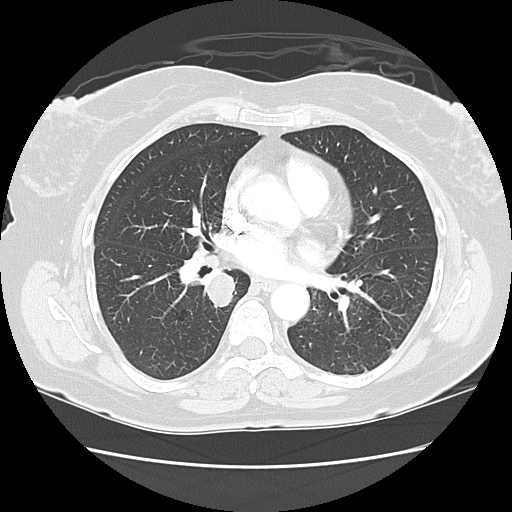
Axial chest CT slice 73 of 130 (counted from the lowest slice); tube voltage 120 kVp, convolution kernel LUNG; slices 2.50 mm thick, image width 340 mm.
Pulmonary nodule, outlined by all four readers. Box on this slice left=206, top=272, right=235, bottom=307, the union of the readers' outlines on this slice; median longest diameter on this slice 22.4 mm (readers' outlines 21.5–23.7 mm). Ratings, median across the readers with their spread, for the whole nodule: texture 5/5 (solid), all four readers agreeing; margin 5/5 (circumscribed) at the median of four readers, spread 4/5 to 5/5 (circumscribed); sphericity 4.5/5 at the median of four readers, spread 4/5 to 5/5 (round); calcification absent, all four readers agreeing; internal structure soft tissue from all four readers; subtlety 5/5, all four readers agreeing; malignancy likelihood 5/5 at the median of four readers, spread 2–5. Scale key (1–5): texture non-solid→solid, margin indistinct→circumscribed, sphericity linear→round, subtlety extremely subtle→obvious, malignancy likelihood highly unlikely→highly suspicious of cancer. Box edges are in pixels from the top-left corner of the image.